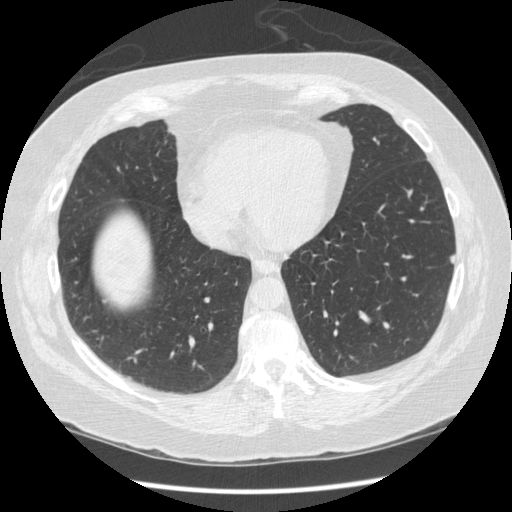
Axial slice 133 of 436 of a chest CT (slice 1 is the lowest), reconstructed with the STANDARD kernel at 120 kVp; 1.25 mm slice thickness and 360 mm image width.
Pulmonary nodule at left=449, top=255, right=455, bottom=264 (box = the union of the readers' outlines on this slice), outlined by three of the four readers; longest diameter on this slice 6.4 mm on average over the three outlines (6.0–6.9 mm). The readers' prevailing ratings and who disagreed, for the whole nodule: texture 5/5 (solid) from all three readers; most readers (two of three) put margin at 4/5, others 5/5 (circumscribed) (one); sphericity split among the readers: 2/5 (one), 3/5 (ovoid) (one), 4/5 (one); calcification absent from all three readers; internal structure soft tissue, all three readers agreeing; subtlety 5/5 by two of three readers; the rest gave 3/5 (one); malignancy likelihood 2/5 by two of three readers; the rest gave 3/5 (one). Scale key (1–5): texture non-solid→solid, margin indistinct→circumscribed, sphericity linear→round, subtlety extremely subtle→obvious, malignancy likelihood highly unlikely→highly suspicious of cancer. Box edges are in pixels from the top-left corner of the image.